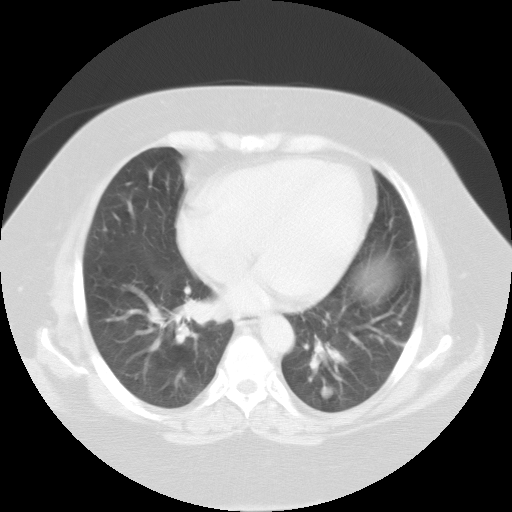
One axial slice (53 of 102, counting up from the lowest) of a chest CT acquired at 135 kVp with the FC01 kernel; the image is 414 mm wide and the slice is 3.00 mm thick.
Pulmonary nodule outlined by all four readers; box left=321, top=385, right=333, bottom=399 (the union of the readers' outlines on this slice); longest diameter on this slice 9.2–10.8 mm across the four outlines. Ratings across the readers, for the whole nodule: texture 5/5 (solid) from all four readers; margin 5/5 (circumscribed) from all four readers; sphericity 5/5 (round) from all four readers; calcification absent, all four readers agreeing; internal structure soft tissue from all four readers; subtlety rated between 3 and 5 out of 5 by the four readers; malignancy likelihood rated between 2 and 5 out of 5 by the four readers. Scale key (1–5): texture non-solid→solid, margin indistinct→circumscribed, sphericity linear→round, subtlety extremely subtle→obvious, malignancy likelihood highly unlikely→highly suspicious of cancer. Box edges are in pixels from the top-left corner of the image.